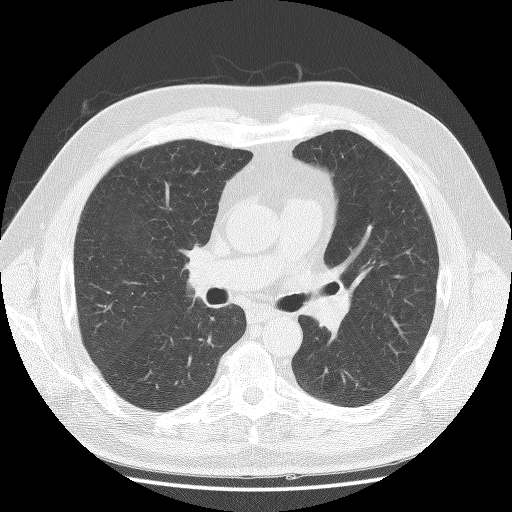
One axial slice (80 of 129, counting up from the lowest) of a chest CT acquired at 140 kVp with the BONE kernel; the image is 357 mm wide and the slice is 2.50 mm thick.
No nodule 3 mm or larger was outlined here by any reader.